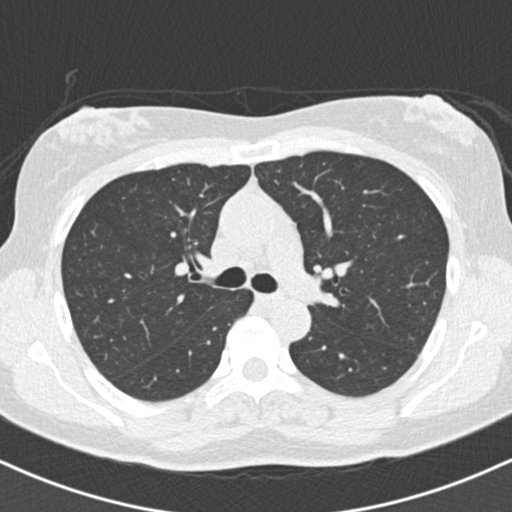
One axial slice (123 of 182, counting up from the lowest) of a chest CT acquired at 120 kVp with the B30f kernel; the image is 320 mm wide and the slice is 2.00 mm thick.
Pulmonary nodule, outlined by all four readers, three of them on this slice. Box on this slice left=128, top=188, right=134, bottom=193, the union of the readers' outlines on this slice; longest diameter on this slice 3.7 mm on average over the three outlines (2.3–4.5 mm). The readers' prevailing ratings and who disagreed, for the whole nodule: texture 1/5 (non-solid) by two of four readers; the rest gave 2/5 (one), 3/5 (part-solid) (one); most readers (three of four) put margin at 3/5, others 2/5 (one); most readers (three of four) put sphericity at 3/5 (ovoid), others 4/5 (one); calcification absent from all four readers; internal structure soft tissue by three of four readers, fluid (one); subtlety 2/5 by three of four readers; the rest gave 4/5 (one); most readers (three of four) put malignancy likelihood at 2/5, others 3/5 (one). Scale key (1–5): texture non-solid→solid, margin indistinct→circumscribed, sphericity linear→round, subtlety extremely subtle→obvious, malignancy likelihood highly unlikely→highly suspicious of cancer. Box edges are in pixels from the top-left corner of the image.